One axial slice (101 of 133, counting up from the lowest) of a chest CT acquired at 120 kVp with the STANDARD kernel; the image is 400 mm wide and the slice is 2.50 mm thick.
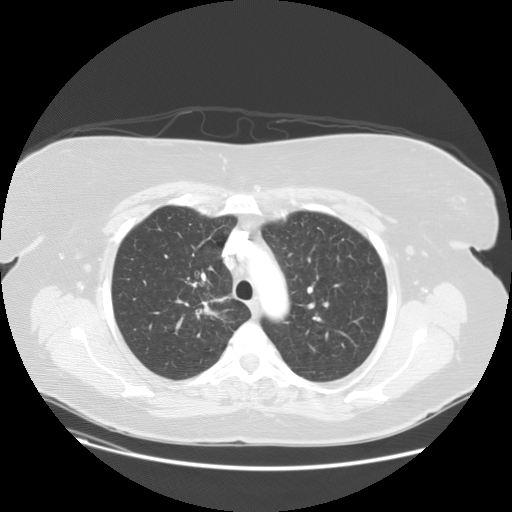
Pulmonary nodule at left=195, top=301, right=220, bottom=319 (box = the one reader's outline on this slice), outlined by all four readers, one of them on this slice; longest diameter on this slice 20.3 mm. Median ratings and the readers' spread, for the whole nodule: median texture 4.5/5 (readers ranged 3/5 (part-solid) to 5/5 (solid)); margin 3/5 at the median of four readers, spread 1/5 (indistinct) to 3/5; sphericity 3/5 (ovoid) at the median of four readers, spread 2/5 to 4/5; calcification absent, all four readers agreeing; internal structure soft tissue, all four readers agreeing; subtlety 5/5, all four readers agreeing; median malignancy likelihood 5/5 (readers ranged 3–5). Scale key (1–5): texture non-solid→solid, margin indistinct→circumscribed, sphericity linear→round, subtlety extremely subtle→obvious, malignancy likelihood highly unlikely→highly suspicious of cancer. Box edges are in pixels from the top-left corner of the image.